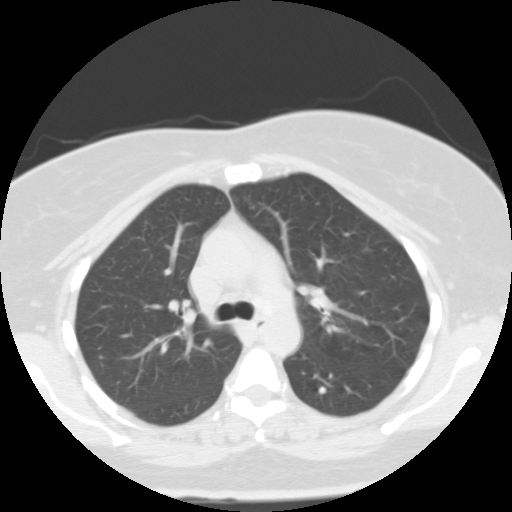
This is axial slice 70 of 105 (slice 1 is the lowest) of a chest CT; the image is 336 mm wide and the slice is 3.00 mm thick. Pulmonary nodule at left=319, top=386, right=326, bottom=394 (box = the union of the readers' outlines on this slice), outlined by three of the four readers; median longest diameter on this slice 5.6 mm (readers' outlines 5.1–5.6 mm). Median ratings and the readers' spread, for the whole nodule: median texture 5/5 (solid) (readers ranged 4/5 to 5/5 (solid)); median margin 4/5 (readers ranged 4/5 to 5/5 (circumscribed)); sphericity 5/5 (round) at the median of three readers, spread 4/5 to 5/5 (round); calcification non-central calcification from all three readers; internal structure soft tissue from all three readers; subtlety 3/5 at the median of three readers, spread 2–5; median malignancy likelihood 3/5 (readers ranged 2–3). Scale key (1–5): texture non-solid→solid, margin indistinct→circumscribed, sphericity linear→round, subtlety extremely subtle→obvious, malignancy likelihood highly unlikely→highly suspicious of cancer. Box edges are in pixels from the top-left corner of the image.
Acquired at 135 kVp and reconstructed with the FC01 kernel.